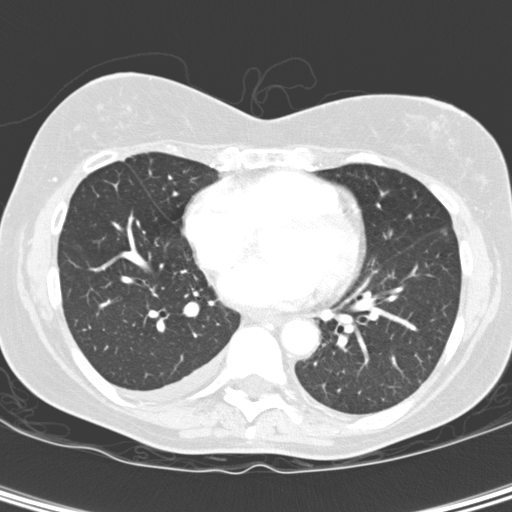
Slice 103/260 of a chest CT, counting up from the lowest; image width 299 mm, slice thickness 2.00 mm. None of the four readers outlined a nodule of 3 mm or more on this slice.
Tube voltage 120 kVp; convolution kernel D.